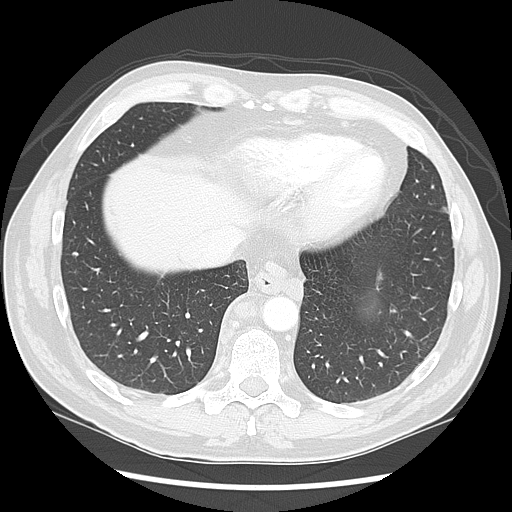
Axial chest CT slice 48 of 139 (counted from the lowest slice); tube voltage 120 kVp, convolution kernel LUNG; slices 2.50 mm thick, image width 360 mm.
Pulmonary nodule, outlined by two of the four readers. Box on this slice left=71, top=252, right=78, bottom=257, the union of the readers' outlines on this slice; longest diameter on this slice 4.3 mm on average over the two outlines (4.0–4.7 mm). The readers' prevailing ratings and who disagreed, for the whole nodule: texture 5/5 (solid), both readers agreeing; margin split among the readers: 4/5 (one), 5/5 (circumscribed) (one); sphericity 4/5, both readers agreeing; calcification absent, both readers agreeing; internal structure soft tissue from both readers; subtlety split among the readers: 3/5 (one), 4/5 (one); malignancy likelihood 2/5 from both readers. Scale key (1–5): texture non-solid→solid, margin indistinct→circumscribed, sphericity linear→round, subtlety extremely subtle→obvious, malignancy likelihood highly unlikely→highly suspicious of cancer. Box edges are in pixels from the top-left corner of the image.